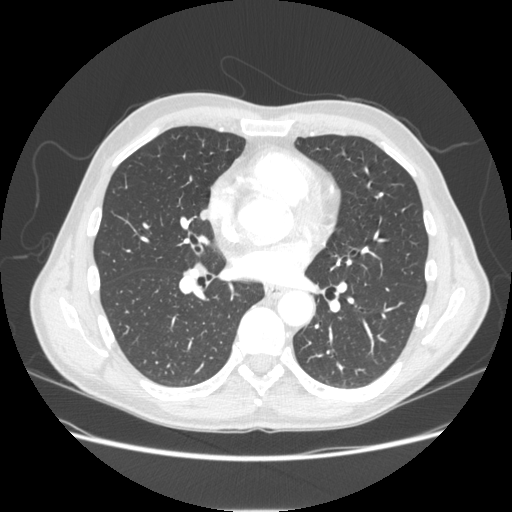
Axial chest CT slice 118 of 253 (counted from the lowest slice); tube voltage 120 kVp, convolution kernel STANDARD; slices 1.25 mm thick, image width 380 mm.
Pulmonary nodule, outlined by all four readers. Box on this slice left=199, top=209, right=208, bottom=220, the union of the readers' outlines on this slice; median longest diameter on this slice 8.0 mm (readers' outlines 7.6–8.3 mm). Ratings, median across the readers with their spread, for the whole nodule: texture 5/5 (solid), all four readers agreeing; margin 5/5 (circumscribed) from all four readers; median sphericity 4.5/5 (readers ranged 3/5 (ovoid) to 5/5 (round)); calcification absent from all four readers; internal structure soft tissue, all four readers agreeing; median subtlety 3.5/5 (readers ranged 3–5); median malignancy likelihood 2.5/5 (readers ranged 2–4). Scale key (1–5): texture non-solid→solid, margin indistinct→circumscribed, sphericity linear→round, subtlety extremely subtle→obvious, malignancy likelihood highly unlikely→highly suspicious of cancer. Box edges are in pixels from the top-left corner of the image.